Axial chest CT slice 367 of 481 (counted from the lowest slice); tube voltage 120 kVp, convolution kernel STANDARD; slices 1.25 mm thick, image width 360 mm.
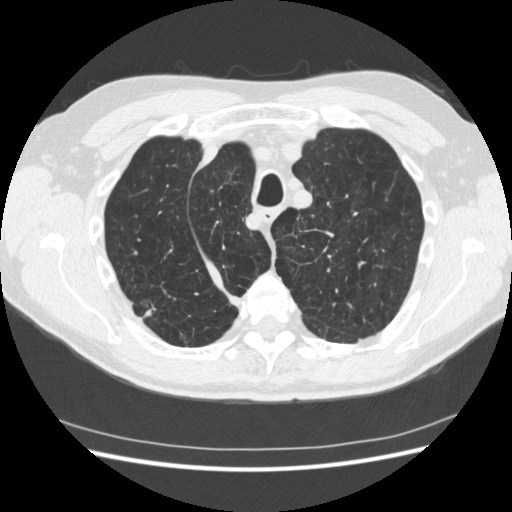
Pulmonary nodule outlined by all four readers; box left=135, top=298, right=158, bottom=318 (the union of the readers' outlines on this slice); longest diameter on this slice 4.5–16.5 mm across the four outlines. Ratings across the readers, for the whole nodule: texture from 4/5 to 5/5 (solid) across the four readers; margin from 1/5 (indistinct) to 4/5 across the four readers; sphericity from 2/5 to 5/5 (round) across the four readers; calcification absent, all four readers agreeing; internal structure soft tissue, all four readers agreeing; subtlety 5/5 from all four readers; malignancy likelihood 4–5/5 (the readers disagree). Scale key (1–5): texture non-solid→solid, margin indistinct→circumscribed, sphericity linear→round, subtlety extremely subtle→obvious, malignancy likelihood highly unlikely→highly suspicious of cancer. Box edges are in pixels from the top-left corner of the image.